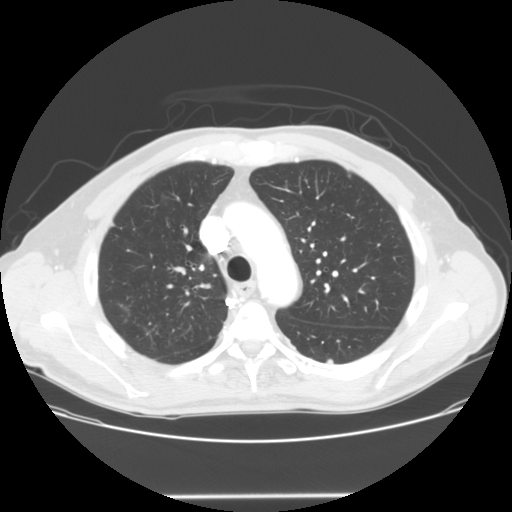
Slice 95/128 of a chest CT, counting up from the lowest; image width 380 mm, slice thickness 2.50 mm. Pulmonary nodule, outlined by one of the four readers. Box on this slice left=326, top=359, right=334, bottom=364, that reader's outline on this slice; longest diameter on this slice 6.1 mm. That reader's ratings, for the whole nodule: texture 5/5 (solid); margin 5/5 (circumscribed); sphericity 3/5 (ovoid); calcification absent; internal structure soft tissue; subtlety 3/5; malignancy likelihood 2/5. Scale key (1–5): texture non-solid→solid, margin indistinct→circumscribed, sphericity linear→round, subtlety extremely subtle→obvious, malignancy likelihood highly unlikely→highly suspicious of cancer. Box edges are in pixels from the top-left corner of the image.
Tube voltage 120 kVp; convolution kernel STANDARD.